Axial slice 113 of 134 of a chest CT (slice 1 is the lowest), reconstructed with the B31s kernel at 130 kVp; 3.00 mm slice thickness and 366 mm image width.
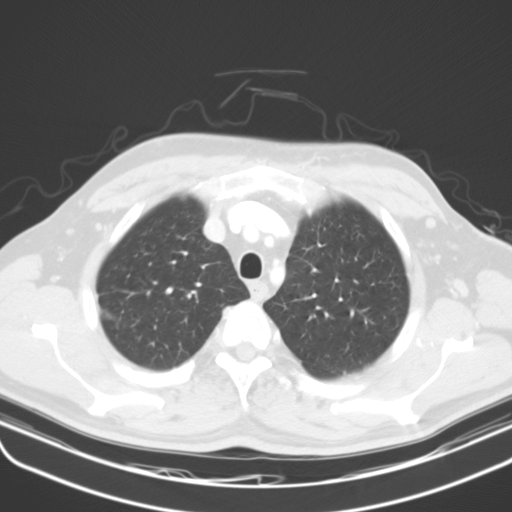
Pulmonary nodule outlined by all four readers, one of them on this slice; box left=103, top=307, right=117, bottom=322 (the one reader's outline on this slice); longest diameter on this slice 13.2 mm. Ratings across the readers, for the whole nodule: texture from 4/5 to 5/5 (solid) across the four readers; margin from 3/5 to 5/5 (circumscribed) across the four readers; sphericity from 3/5 (ovoid) to 4/5 across the four readers; calcification: absent (three), central calcification (one); internal structure soft tissue, all four readers agreeing; subtlety 5/5 from all four readers; malignancy likelihood from 1/5 to 5/5 across the four readers. Scale key (1–5): texture non-solid→solid, margin indistinct→circumscribed, sphericity linear→round, subtlety extremely subtle→obvious, malignancy likelihood highly unlikely→highly suspicious of cancer. Box edges are in pixels from the top-left corner of the image.